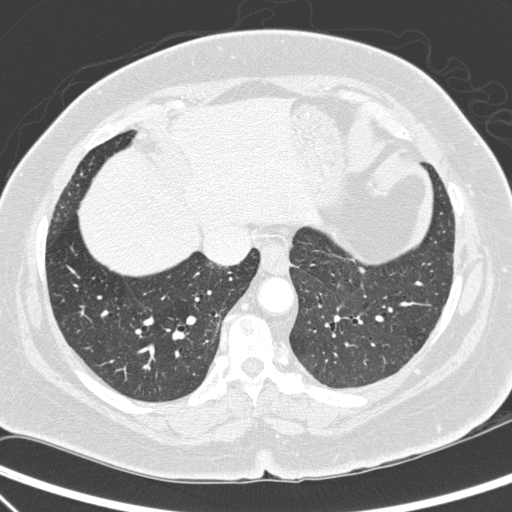
Axial chest CT slice 86 of 272 (counted from the lowest slice); tube voltage 140 kVp, convolution kernel D; slices 1.00 mm thick, image width 346 mm.
Pulmonary nodule, outlined by two of the four readers. Box on this slice left=358, top=267, right=365, bottom=274, the union of the readers' outlines on this slice; longest diameter on this slice 4.3–6.2 mm across the two outlines. Ratings across the readers, for the whole nodule: texture 5/5 (solid), both readers agreeing; margin from 4/5 to 5/5 (circumscribed) across the two readers; sphericity from 2/5 to 4/5 across the two readers; calcification absent, both readers agreeing; internal structure soft tissue from both readers; subtlety rated between 1 and 4 out of 5 by the two readers; malignancy likelihood from 1/5 to 3/5 across the two readers. Scale key (1–5): texture non-solid→solid, margin indistinct→circumscribed, sphericity linear→round, subtlety extremely subtle→obvious, malignancy likelihood highly unlikely→highly suspicious of cancer. Box edges are in pixels from the top-left corner of the image.